Chest CT, axial plane, 120 kVp, kernel BONE. Slice 106/241 from the bottom of the scan; thickness 1.25 mm; image width 302 mm.
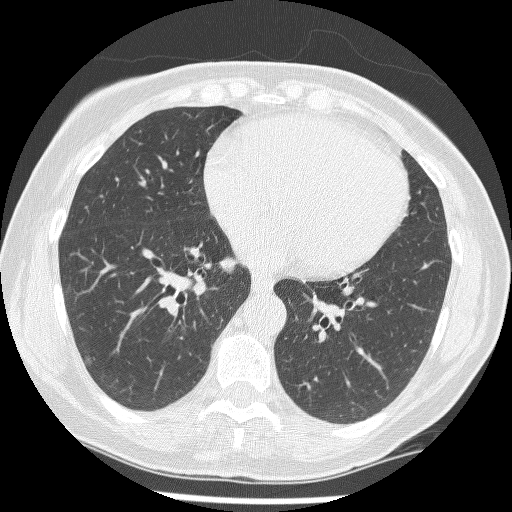
Two pulmonary nodules are outlined on this slice; from the image's left to its right: (1) Pulmonary nodule, outlined by two of the four readers. Box on this slice left=65, top=284, right=73, bottom=297, the union of the readers' outlines on this slice; the two outlines give a longest diameter on this slice between 5.8 and 8.2 mm. The readers' ratings, as ranges where they differ, for the whole nodule: texture 1/5 (non-solid), both readers agreeing; margin from 1/5 (indistinct) to 2/5 across the two readers; sphericity from 2/5 to 3/5 (ovoid) across the two readers; calcification absent from both readers; internal structure soft tissue, both readers agreeing; subtlety rated between 1 and 2 out of 5 by the two readers; malignancy likelihood 3/5, both readers agreeing. (2) Pulmonary nodule outlined by two of the four readers; box left=83, top=355, right=92, bottom=366 (the union of the readers' outlines on this slice); median longest diameter on this slice 6.7 mm (readers' outlines 6.4–7.1 mm). Median ratings and the readers' spread, for the whole nodule: texture 1/5 (non-solid), both readers agreeing; median margin 2/5 (readers ranged 1/5 (indistinct) to 3/5); sphericity 4/5, both readers agreeing; calcification absent from both readers; internal structure soft tissue from both readers; subtlety 2/5 at the median of two readers, spread 1–3; malignancy likelihood 3/5 from both readers. Scale key (1–5): texture non-solid→solid, margin indistinct→circumscribed, sphericity linear→round, subtlety extremely subtle→obvious, malignancy likelihood highly unlikely→highly suspicious of cancer. Box edges are in pixels from the top-left corner of the image.